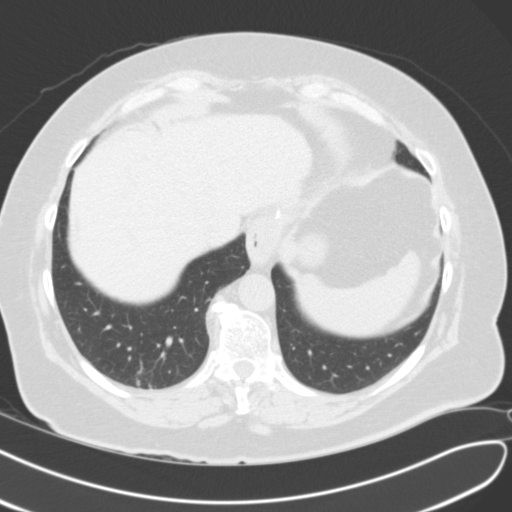
Chest CT, axial plane, 120 kVp, kernel B31f. Slice 33/106 from the bottom of the scan; thickness 3.00 mm; image width 361 mm.
Pulmonary nodule at left=136, top=377, right=153, bottom=389 (box = the union of the readers' outlines on this slice), outlined by all four readers, two of them on this slice; the two outlines give a longest diameter on this slice between 3.8 and 12.7 mm. Ratings across the readers, for the whole nodule: texture from 4/5 to 5/5 (solid) across the four readers; margin from 3/5 to 5/5 (circumscribed) across the four readers; sphericity from 4/5 to 5/5 (round) across the four readers; calcification absent, all four readers agreeing; internal structure: soft tissue (three), air (one); subtlety from 4/5 to 5/5 across the four readers; malignancy likelihood 1–5/5 (the readers disagree). Scale key (1–5): texture non-solid→solid, margin indistinct→circumscribed, sphericity linear→round, subtlety extremely subtle→obvious, malignancy likelihood highly unlikely→highly suspicious of cancer. Box edges are in pixels from the top-left corner of the image.